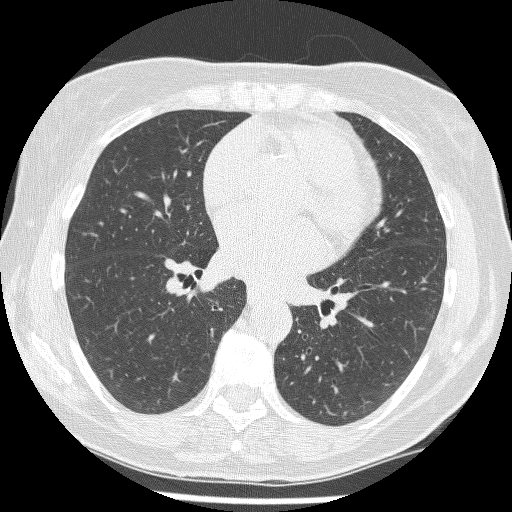
Axial chest CT slice 120 of 241 (counted from the lowest slice); tube voltage 120 kVp, convolution kernel BONE; slices 1.25 mm thick, image width 302 mm.
Pulmonary nodule, outlined by three of the four readers, two of them on this slice. Box on this slice left=424, top=307, right=437, bottom=321, the union of the readers' outlines on this slice; median longest diameter on this slice 9.2 mm (readers' outlines 9.0–9.3 mm). Ratings, median across the readers with their spread, for the whole nodule: texture 1/5 (non-solid) at the median of three readers, spread 1/5 (non-solid) to 2/5; margin 2/5 at the median of three readers, spread 1/5 (indistinct) to 3/5; sphericity 3/5 (ovoid) at the median of three readers, spread 3/5 (ovoid) to 4/5; calcification absent, all three readers agreeing; internal structure soft tissue from all three readers; subtlety 3/5 at the median of three readers, spread 2–4; median malignancy likelihood 3/5 (readers ranged 3–4). Scale key (1–5): texture non-solid→solid, margin indistinct→circumscribed, sphericity linear→round, subtlety extremely subtle→obvious, malignancy likelihood highly unlikely→highly suspicious of cancer. Box edges are in pixels from the top-left corner of the image.